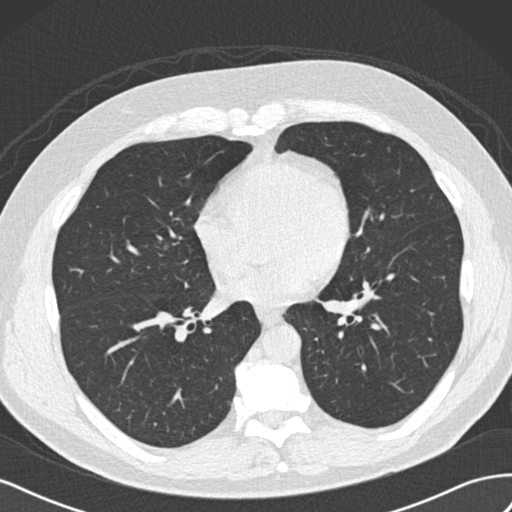
Slice 100/206 of a chest CT, counting up from the lowest; image width 360 mm, slice thickness 2.00 mm. No nodule of 3 mm or larger was outlined by any of the four readers on this slice.
Tube voltage 120 kVp; convolution kernel B30f.